One axial slice (105 of 140, counting up from the lowest) of a chest CT acquired at 120 kVp with the LUNG kernel; the image is 400 mm wide and the slice is 2.50 mm thick.
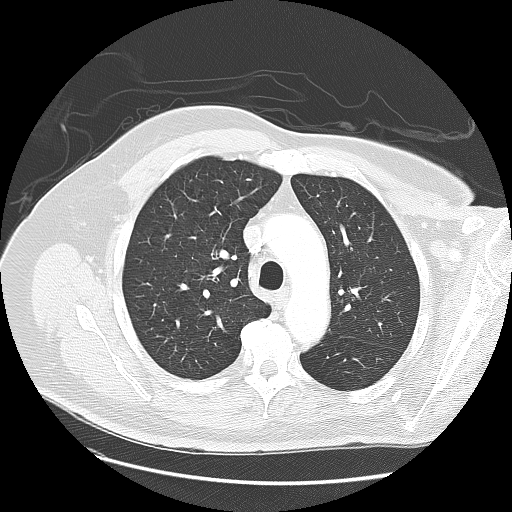
No nodule 3 mm or larger was outlined here by any reader.